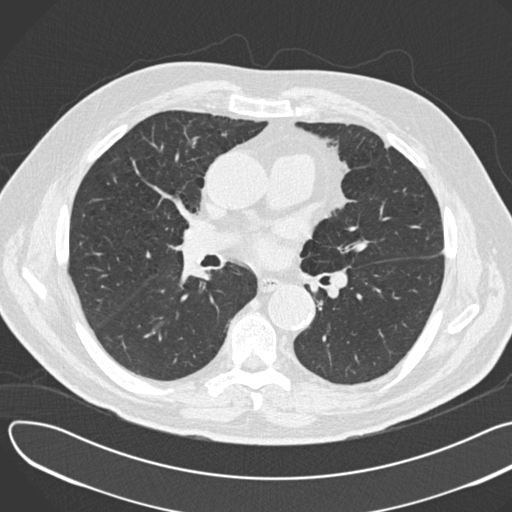
One axial slice (105 of 190, counting up from the lowest) of a chest CT acquired at 120 kVp with the B30f kernel; the image is 380 mm wide and the slice is 2.00 mm thick.
Pulmonary nodule at left=146, top=250, right=149, bottom=258 (box = that reader's outline on this slice), outlined by one of the four readers; longest diameter on this slice 6.3 mm. Ratings by that reader, for the whole nodule: texture 5/5 (solid); margin 5/5 (circumscribed); sphericity 3/5 (ovoid); calcification absent; internal structure soft tissue; subtlety 3/5; malignancy likelihood 3/5. Scale key (1–5): texture non-solid→solid, margin indistinct→circumscribed, sphericity linear→round, subtlety extremely subtle→obvious, malignancy likelihood highly unlikely→highly suspicious of cancer. Box edges are in pixels from the top-left corner of the image.